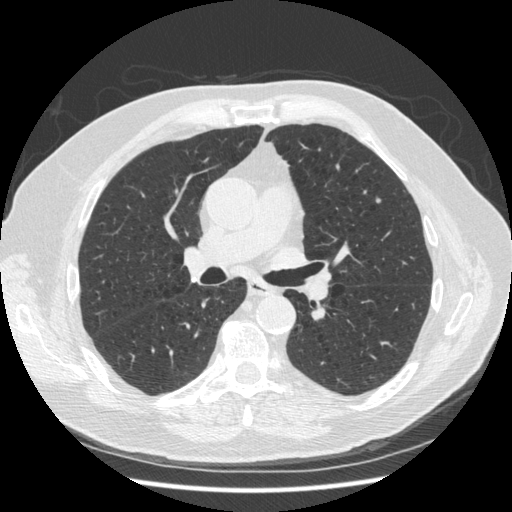
Chest CT, axial plane, 120 kVp, kernel STANDARD. Slice 263/477 from the bottom of the scan; thickness 1.25 mm; image width 360 mm.
Pulmonary nodule, outlined by one of the four readers. Box on this slice left=376, top=198, right=381, bottom=203, that reader's outline on this slice; longest diameter on this slice 4.5 mm. Ratings by that reader, for the whole nodule: texture 5/5 (solid); margin 5/5 (circumscribed); sphericity 5/5 (round); calcification absent; internal structure soft tissue; subtlety 2/5; malignancy likelihood 2/5. Scale key (1–5): texture non-solid→solid, margin indistinct→circumscribed, sphericity linear→round, subtlety extremely subtle→obvious, malignancy likelihood highly unlikely→highly suspicious of cancer. Box edges are in pixels from the top-left corner of the image.